One axial slice (74 of 300, counting up from the lowest) of a chest CT acquired at 120 kVp with the C kernel; the image is 366 mm wide and the slice is 2.00 mm thick.
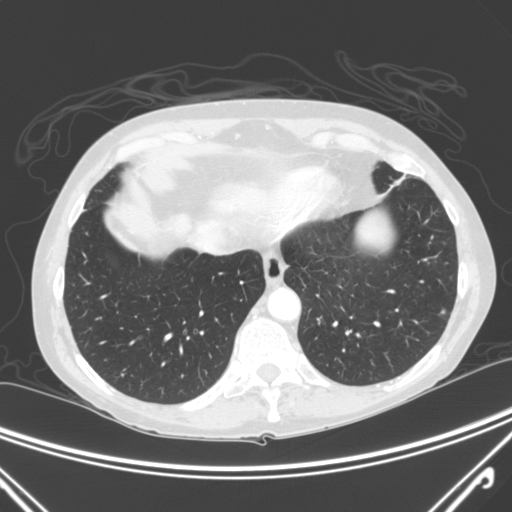
Pulmonary nodule outlined by two of the four readers; box left=440, top=307, right=446, bottom=314 (the union of the readers' outlines on this slice); longest diameter on this slice 4.7 mm on average over the two outlines (4.2–5.2 mm). Ratings, by the readers' most common answer with dissent counted, for the whole nodule: texture split among the readers: 4/5 (one), 5/5 (solid) (one); margin split among the readers: 3/5 (one), 4/5 (one); sphericity split among the readers: 2/5 (one), 4/5 (one); calcification absent, both readers agreeing; internal structure soft tissue, both readers agreeing; subtlety split among the readers: 3/5 (one), 5/5 (one); malignancy likelihood split among the readers: 2/5 (one), 3/5 (one). Scale key (1–5): texture non-solid→solid, margin indistinct→circumscribed, sphericity linear→round, subtlety extremely subtle→obvious, malignancy likelihood highly unlikely→highly suspicious of cancer. Box edges are in pixels from the top-left corner of the image.